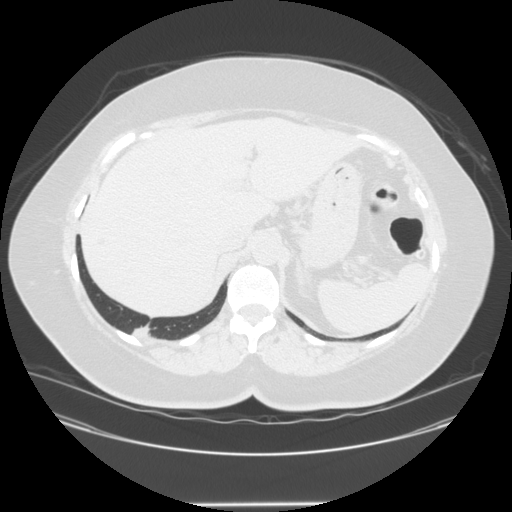
Axial chest CT slice 40 of 150 (counted from the lowest slice); tube voltage 120 kVp, convolution kernel STANDARD; slices 2.50 mm thick, image width 420 mm.
Pulmonary nodule at left=131, top=325, right=147, bottom=337 (box = the union of the readers' outlines on this slice), outlined by three of the four readers, two of them on this slice; median longest diameter on this slice 14.0 mm (readers' outlines 13.6–14.3 mm). Ratings, median across the readers with their spread, for the whole nodule: texture 5/5 (solid), all three readers agreeing; median margin 4/5 (readers ranged 2/5 to 4/5); median sphericity 4/5 (readers ranged 3/5 (ovoid) to 5/5 (round)); calcification absent from all three readers; internal structure soft tissue, all three readers agreeing; subtlety 5/5 from all three readers; malignancy likelihood 5/5 from all three readers. Scale key (1–5): texture non-solid→solid, margin indistinct→circumscribed, sphericity linear→round, subtlety extremely subtle→obvious, malignancy likelihood highly unlikely→highly suspicious of cancer. Box edges are in pixels from the top-left corner of the image.